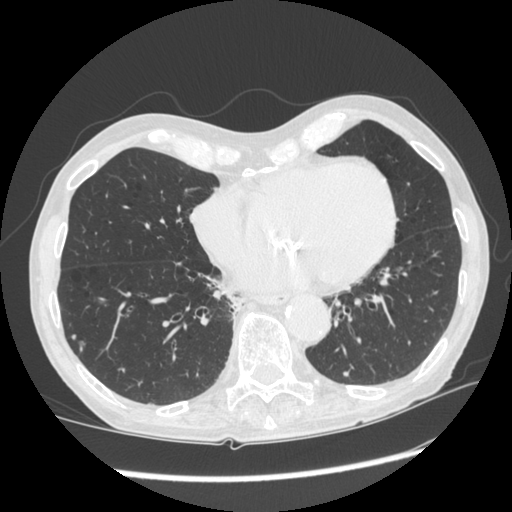
Chest CT, axial plane, 120 kVp, kernel STANDARD. Slice 105/301 from the bottom of the scan; thickness 1.25 mm; image width 350 mm.
Three pulmonary nodules are outlined on this slice; from the image's left to its right: (1) Pulmonary nodule outlined by one of the four readers; box left=71, top=334, right=76, bottom=340 (that reader's outline on this slice); longest diameter on this slice 4.3 mm. That reader's ratings, for the whole nodule: texture 5/5 (solid); margin 5/5 (circumscribed); sphericity 5/5 (round); calcification absent; internal structure soft tissue; subtlety 2/5; malignancy likelihood 2/5. (2) Pulmonary nodule, outlined by three of the four readers. Box on this slice left=79, top=341, right=86, bottom=354, the union of the readers' outlines on this slice; median longest diameter on this slice 4.6 mm (readers' outlines 4.4–9.0 mm). Ratings, median across the readers with their spread, for the whole nodule: texture 5/5 (solid), all three readers agreeing; median margin 5/5 (circumscribed) (readers ranged 4/5 to 5/5 (circumscribed)); sphericity 4/5 at the median of three readers, spread 2/5 to 5/5 (round); calcification absent from all three readers; internal structure soft tissue, all three readers agreeing; subtlety 4/5 at the median of three readers, spread 2–5; median malignancy likelihood 3/5 (readers ranged 2–3). (3) Pulmonary nodule, outlined by one of the four readers. Box on this slice left=343, top=371, right=349, bottom=377, that reader's outline on this slice; longest diameter on this slice 4.9 mm. Ratings by that reader, for the whole nodule: texture 5/5 (solid); margin 5/5 (circumscribed); sphericity 5/5 (round); calcification absent; internal structure soft tissue; subtlety 2/5; malignancy likelihood 2/5. Scale key (1–5): texture non-solid→solid, margin indistinct→circumscribed, sphericity linear→round, subtlety extremely subtle→obvious, malignancy likelihood highly unlikely→highly suspicious of cancer. Box edges are in pixels from the top-left corner of the image.